One axial slice (292 of 535, counting up from the lowest) of a chest CT acquired at 120 kVp with the STANDARD kernel; the image is 340 mm wide and the slice is 1.25 mm thick.
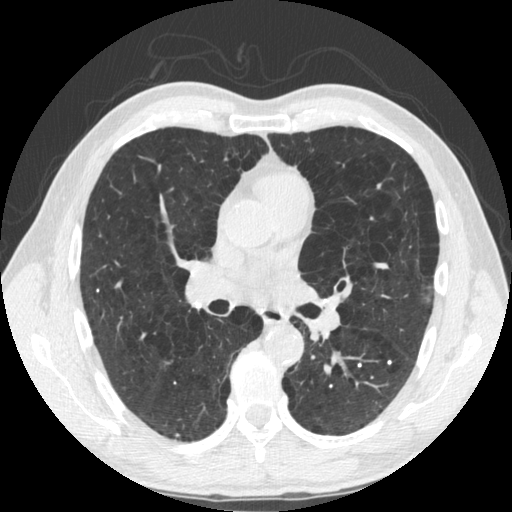
Pulmonary nodule outlined by two of the four readers; box left=175, top=434, right=180, bottom=437 (the union of the readers' outlines on this slice); the two outlines give a longest diameter on this slice between 2.4 and 3.9 mm. The readers' ratings, as ranges where they differ, for the whole nodule: texture 5/5 (solid), both readers agreeing; margin from 4/5 to 5/5 (circumscribed) across the two readers; sphericity 5/5 (round), both readers agreeing; calcification solid calcification, both readers agreeing; internal structure soft tissue, both readers agreeing; subtlety rated between 4 and 5 out of 5 by the two readers; malignancy likelihood 1/5, both readers agreeing. Scale key (1–5): texture non-solid→solid, margin indistinct→circumscribed, sphericity linear→round, subtlety extremely subtle→obvious, malignancy likelihood highly unlikely→highly suspicious of cancer. Box edges are in pixels from the top-left corner of the image.